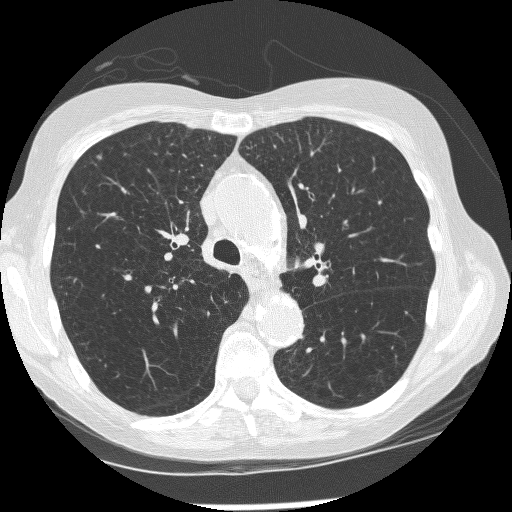
Axial slice 183 of 267 of a chest CT (slice 1 is the lowest), reconstructed with the BONE kernel at 120 kVp; 1.25 mm slice thickness and 305 mm image width.
Pulmonary nodule at left=96, top=154, right=101, bottom=159 (box = the union of the readers' outlines on this slice), outlined by three of the four readers; median longest diameter on this slice 3.0 mm (readers' outlines 3.0–3.8 mm). Ratings, median across the readers with their spread, for the whole nodule: median texture 5/5 (solid) (readers ranged 4/5 to 5/5 (solid)); median margin 4/5 (readers ranged 3/5 to 5/5 (circumscribed)); sphericity 3/5 (ovoid) at the median of three readers, spread 3/5 (ovoid) to 4/5; calcification absent, all three readers agreeing; internal structure soft tissue, all three readers agreeing; subtlety 4/5 at the median of three readers, spread 2–5; malignancy likelihood 3/5 at the median of three readers, spread 3–4. Scale key (1–5): texture non-solid→solid, margin indistinct→circumscribed, sphericity linear→round, subtlety extremely subtle→obvious, malignancy likelihood highly unlikely→highly suspicious of cancer. Box edges are in pixels from the top-left corner of the image.